Chest CT, axial plane, 120 kVp, kernel STANDARD. Slice 103/301 from the bottom of the scan; thickness 1.25 mm; image width 350 mm.
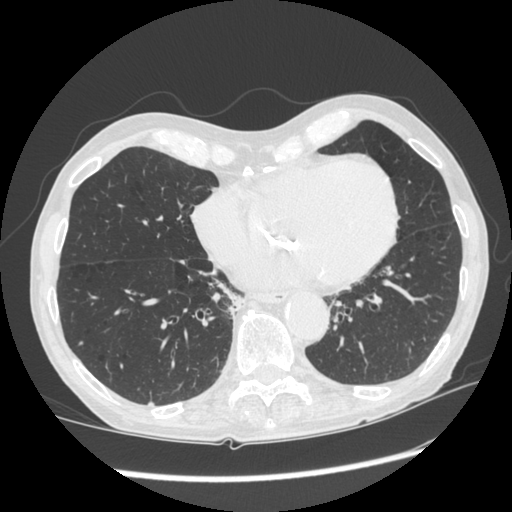
Pulmonary nodule at left=78, top=341, right=84, bottom=345 (box = the union of the readers' outlines on this slice), outlined by three of the four readers; longest diameter on this slice 3.7 mm on average over the three outlines (3.4–4.0 mm). The readers' prevailing ratings and who disagreed, for the whole nodule: texture 5/5 (solid), all three readers agreeing; margin 5/5 (circumscribed) by two of three readers; the rest gave 4/5 (one); sphericity split among the readers: 2/5 (one), 4/5 (one), 5/5 (round) (one); calcification absent from all three readers; internal structure soft tissue, all three readers agreeing; subtlety split among the readers: 2/5 (one), 4/5 (one), 5/5 (one); malignancy likelihood 3/5 by two of three readers; the rest gave 2/5 (one). Scale key (1–5): texture non-solid→solid, margin indistinct→circumscribed, sphericity linear→round, subtlety extremely subtle→obvious, malignancy likelihood highly unlikely→highly suspicious of cancer. Box edges are in pixels from the top-left corner of the image.